Axial chest CT slice 228 of 321 (counted from the lowest slice); tube voltage 120 kVp, convolution kernel D; slices 2.00 mm thick, image width 285 mm.
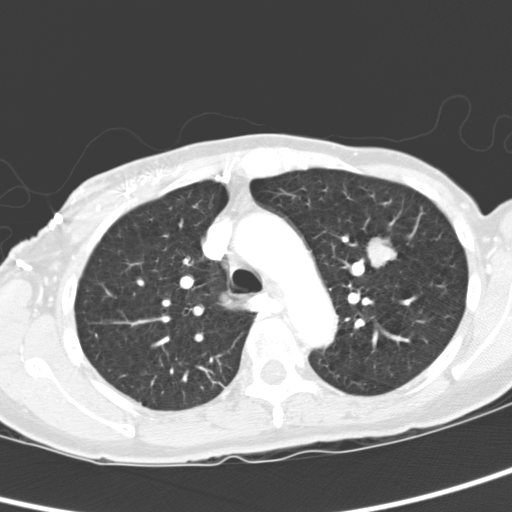
Pulmonary nodule outlined by all four readers; box left=364, top=234, right=399, bottom=270 (the union of the readers' outlines on this slice); longest diameter on this slice 19.0 mm on average over the four outlines (17.2–21.1 mm). Ratings, by the readers' most common answer with dissent counted, for the whole nodule: texture 5/5 (solid), all four readers agreeing; margin 5/5 (circumscribed) from all four readers; sphericity split among the readers: 4/5 (two), 5/5 (round) (two); calcification absent, all four readers agreeing; internal structure soft tissue from all four readers; subtlety 5/5 from all four readers; malignancy likelihood 5/5 by two of four readers; the rest gave 2/5 (one), 3/5 (one). Scale key (1–5): texture non-solid→solid, margin indistinct→circumscribed, sphericity linear→round, subtlety extremely subtle→obvious, malignancy likelihood highly unlikely→highly suspicious of cancer. Box edges are in pixels from the top-left corner of the image.